Axial slice 120 of 246 of a chest CT (slice 1 is the lowest), reconstructed with the BONE kernel at 120 kVp; 1.25 mm slice thickness and 300 mm image width.
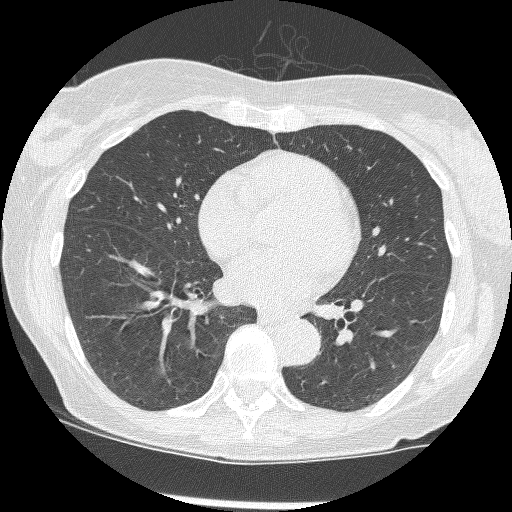
The readers outlined no nodule of 3 mm or more on this slice.